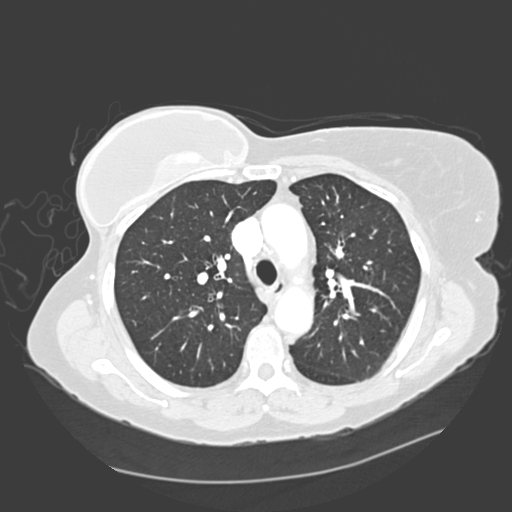
One axial slice (225 of 328, counting up from the lowest) of a chest CT acquired at 120 kVp with the D kernel; the image is 380 mm wide and the slice is 2.00 mm thick.
No nodule of 3 mm or larger was outlined by any of the four readers on this slice.